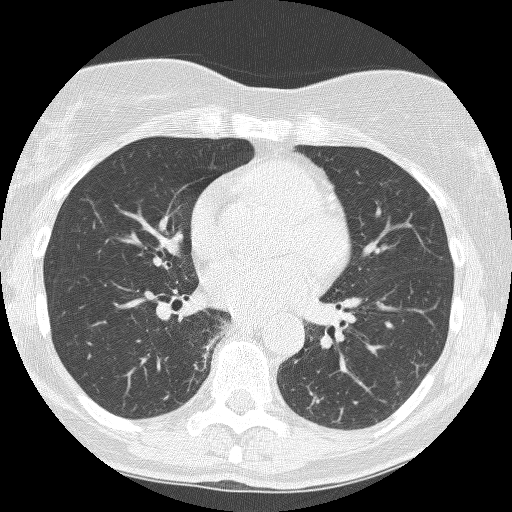
Axial chest CT slice 120 of 250 (counted from the lowest slice); tube voltage 120 kVp, convolution kernel BONE; slices 1.25 mm thick, image width 300 mm.
Pulmonary nodule, outlined by two of the four readers, one of them on this slice. Box on this slice left=427, top=197, right=431, bottom=202, the one reader's outline on this slice; longest diameter on this slice 3.4 mm. Ratings, median across the readers with their spread, for the whole nodule: texture 4/5 at the median of two readers, spread 3/5 (part-solid) to 5/5 (solid); median margin 3.5/5 (readers ranged 2/5 to 5/5 (circumscribed)); median sphericity 3.5/5 (readers ranged 3/5 (ovoid) to 4/5); calcification absent, both readers agreeing; internal structure soft tissue from both readers; subtlety 4/5 from both readers; malignancy likelihood 3.5/5 at the median of two readers, spread 3–4. Scale key (1–5): texture non-solid→solid, margin indistinct→circumscribed, sphericity linear→round, subtlety extremely subtle→obvious, malignancy likelihood highly unlikely→highly suspicious of cancer. Box edges are in pixels from the top-left corner of the image.